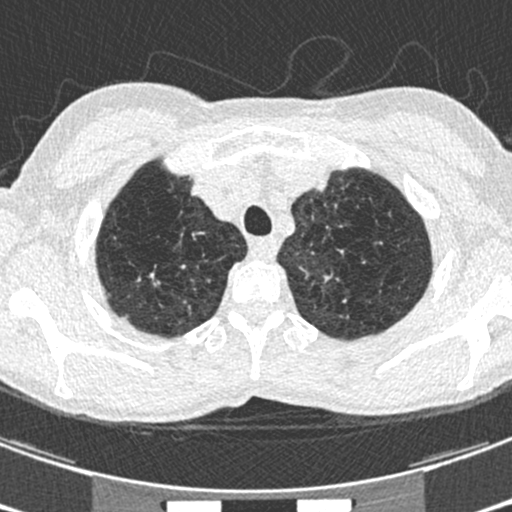
One axial slice (552 of 633, counting up from the lowest) of a chest CT acquired at 120 kVp with the B30f kernel; the image is 277 mm wide and the slice is 0.60 mm thick.
Pulmonary nodule outlined by one of the four readers; box left=107, top=293, right=111, bottom=297 (that reader's outline on this slice); longest diameter on this slice 2.7 mm. That reader's ratings, for the whole nodule: texture 3/5 (part-solid); margin 1/5 (indistinct); sphericity 4/5; calcification absent; internal structure soft tissue; subtlety 4/5; malignancy likelihood 3/5. Scale key (1–5): texture non-solid→solid, margin indistinct→circumscribed, sphericity linear→round, subtlety extremely subtle→obvious, malignancy likelihood highly unlikely→highly suspicious of cancer. Box edges are in pixels from the top-left corner of the image.